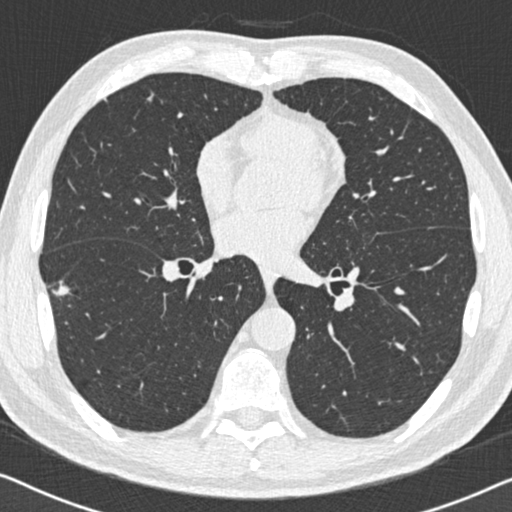
This is axial slice 296 of 558 (slice 1 is the lowest) of a chest CT; the image is 332 mm wide and the slice is 0.75 mm thick. Two pulmonary nodules are outlined on this slice; from the image's left to its right: (1) Pulmonary nodule, outlined by all four readers. Box on this slice left=50, top=279, right=72, bottom=303, the union of the readers' outlines on this slice; longest diameter on this slice 12.7 mm on average over the four outlines (10.6–15.6 mm). Ratings, by the readers' most common answer with dissent counted, for the whole nodule: texture 5/5 (solid) by two of four readers; the rest gave 3/5 (part-solid) (one), 4/5 (one); margin 4/5 by two of four readers; the rest gave 1/5 (indistinct) (one), 2/5 (one); sphericity split among the readers: 2/5 (two), 4/5 (two); calcification absent from all four readers; internal structure soft tissue from all four readers; subtlety 5/5 by three of four readers; the rest gave 4/5 (one); most readers (three of four) put malignancy likelihood at 4/5, others 5/5 (one). (2) Pulmonary nodule outlined by all four readers; box left=146, top=92, right=155, bottom=102 (the union of the readers' outlines on this slice); longest diameter on this slice 4.3–7.0 mm across the four outlines. Ratings across the readers, for the whole nodule: texture from 4/5 to 5/5 (solid) across the four readers; margin from 4/5 to 5/5 (circumscribed) across the four readers; sphericity from 3/5 (ovoid) to 4/5 across the four readers; calcification absent from all four readers; internal structure soft tissue, all four readers agreeing; subtlety from 4/5 to 5/5 across the four readers; malignancy likelihood from 3/5 to 4/5 across the four readers. Scale key (1–5): texture non-solid→solid, margin indistinct→circumscribed, sphericity linear→round, subtlety extremely subtle→obvious, malignancy likelihood highly unlikely→highly suspicious of cancer. Box edges are in pixels from the top-left corner of the image.
Tube voltage 120 kVp; convolution kernel B30f.